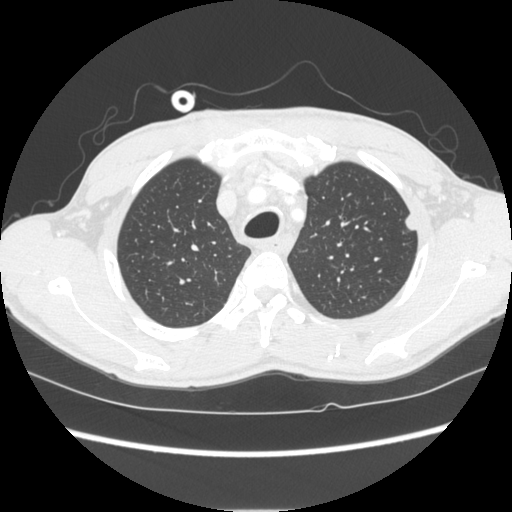
Slice 209/261 of a chest CT, counting up from the lowest; image width 350 mm, slice thickness 1.25 mm. Pulmonary nodule outlined by all four readers; box left=404, top=214, right=416, bottom=231 (the union of the readers' outlines on this slice); median longest diameter on this slice 11.9 mm (readers' outlines 11.0–12.3 mm). Median ratings and the readers' spread, for the whole nodule: texture 5/5 (solid), all four readers agreeing; margin 5/5 (circumscribed), all four readers agreeing; sphericity 4/5 at the median of four readers, spread 3/5 (ovoid) to 5/5 (round); calcification absent, all four readers agreeing; internal structure soft tissue from all four readers; median subtlety 4.5/5 (readers ranged 3–5); median malignancy likelihood 3.5/5 (readers ranged 2–5). Scale key (1–5): texture non-solid→solid, margin indistinct→circumscribed, sphericity linear→round, subtlety extremely subtle→obvious, malignancy likelihood highly unlikely→highly suspicious of cancer. Box edges are in pixels from the top-left corner of the image.
Scan settings: 120 kVp, STANDARD reconstruction kernel.